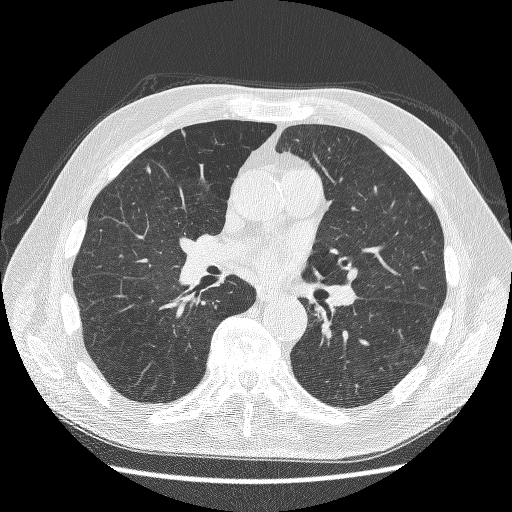
This is axial slice 127 of 241 (slice 1 is the lowest) of a chest CT; the image is 360 mm wide and the slice is 1.25 mm thick. Pulmonary nodule, outlined by one of the four readers. Box on this slice left=145, top=165, right=151, bottom=174, that reader's outline on this slice; longest diameter on this slice 6.9 mm. That reader's ratings, for the whole nodule: texture 5/5 (solid); margin 5/5 (circumscribed); sphericity 4/5; calcification absent; internal structure soft tissue; subtlety 4/5; malignancy likelihood 3/5. Scale key (1–5): texture non-solid→solid, margin indistinct→circumscribed, sphericity linear→round, subtlety extremely subtle→obvious, malignancy likelihood highly unlikely→highly suspicious of cancer. Box edges are in pixels from the top-left corner of the image.
Scan settings: 120 kVp, BONE reconstruction kernel.